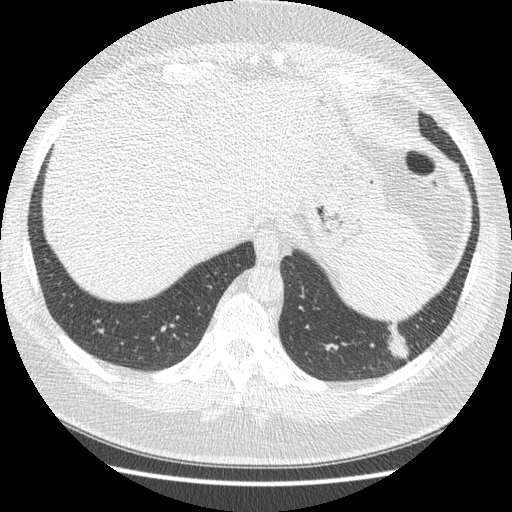
Chest CT, axial plane, 120 kVp, kernel STANDARD. Slice 58/421 from the bottom of the scan; thickness 1.25 mm; image width 360 mm.
Pulmonary nodule outlined four times (the source holds four more outlines, not used); box left=384, top=322, right=410, bottom=362 (the union of the readers' outlines on this slice); the four outlines give a longest diameter on this slice between 25.5 and 30.8 mm. The readers' ratings, as ranges where they differ, for the whole nodule: texture from 4/5 to 5/5 (solid) across the four readers; margin from 3/5 to 4/5 across the four readers; sphericity from 2/5 to 4/5 across the four readers; calcification absent, all four readers agreeing; internal structure soft tissue from all four readers; subtlety 4–5/5 (the readers disagree); malignancy likelihood 2–5/5 (the readers disagree). Scale key (1–5): texture non-solid→solid, margin indistinct→circumscribed, sphericity linear→round, subtlety extremely subtle→obvious, malignancy likelihood highly unlikely→highly suspicious of cancer. Box edges are in pixels from the top-left corner of the image.